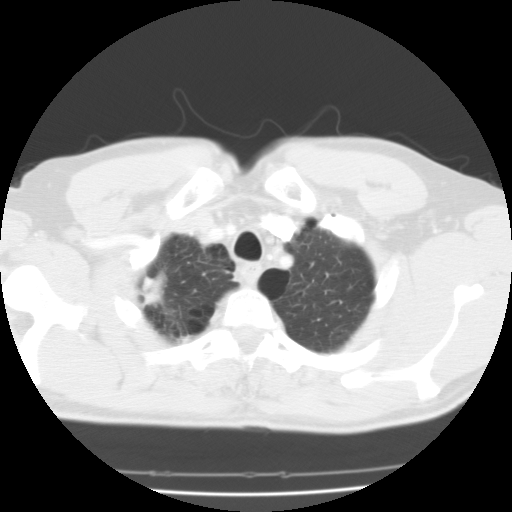
Axial chest CT slice 90 of 102 (counted from the lowest slice); tube voltage 135 kVp, convolution kernel FC01; slices 3.00 mm thick, image width 331 mm.
Pulmonary nodule at left=140, top=270, right=169, bottom=308 (box = the union of the readers' outlines on this slice), outlined by two of the four readers; median longest diameter on this slice 26.0 mm (readers' outlines 25.2–26.7 mm). Median ratings and the readers' spread, for the whole nodule: texture 5/5 (solid), both readers agreeing; median margin 2.5/5 (readers ranged 1/5 (indistinct) to 4/5); median sphericity 3.5/5 (readers ranged 3/5 (ovoid) to 4/5); calcification absent from both readers; internal structure soft tissue, both readers agreeing; subtlety 4/5 at the median of two readers, spread 3–5; malignancy likelihood 2.5/5 at the median of two readers, spread 1–4. Scale key (1–5): texture non-solid→solid, margin indistinct→circumscribed, sphericity linear→round, subtlety extremely subtle→obvious, malignancy likelihood highly unlikely→highly suspicious of cancer. Box edges are in pixels from the top-left corner of the image.